One axial slice (85 of 147, counting up from the lowest) of a chest CT acquired at 120 kVp with the STANDARD kernel; the image is 400 mm wide and the slice is 2.50 mm thick.
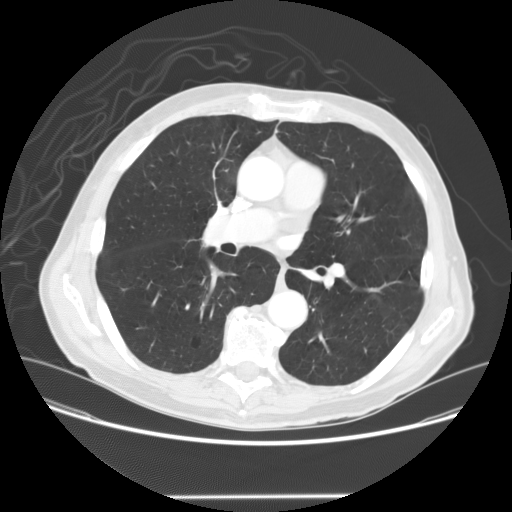
No nodule 3 mm or larger was outlined here by any reader.